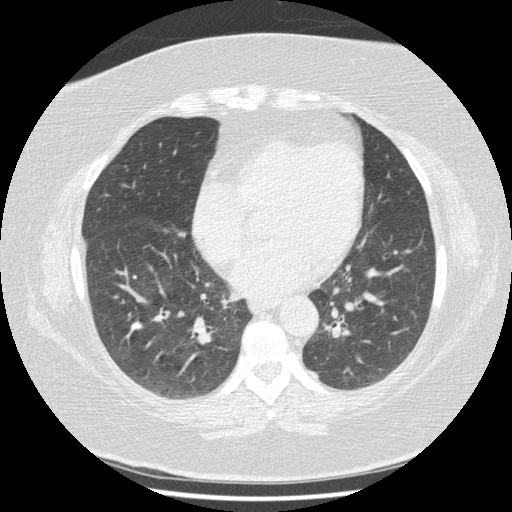
Axial chest CT slice 185 of 417 (counted from the lowest slice); 1.25 mm thick, image width 360 mm. Pulmonary nodule outlined by all four readers; box left=131, top=320, right=143, bottom=330 (the union of the readers' outlines on this slice); the four outlines give a longest diameter on this slice between 6.3 and 8.9 mm. The readers' ratings, as ranges where they differ, for the whole nodule: texture 5/5 (solid), all four readers agreeing; margin 5/5 (circumscribed) from all four readers; sphericity from 3/5 (ovoid) to 4/5 across the four readers; calcification: solid calcification (three), absent (one); internal structure soft tissue, all four readers agreeing; subtlety 5/5, all four readers agreeing; malignancy likelihood 1/5, all four readers agreeing. Scale key (1–5): texture non-solid→solid, margin indistinct→circumscribed, sphericity linear→round, subtlety extremely subtle→obvious, malignancy likelihood highly unlikely→highly suspicious of cancer. Box edges are in pixels from the top-left corner of the image.
Tube voltage 120 kVp; convolution kernel STANDARD.